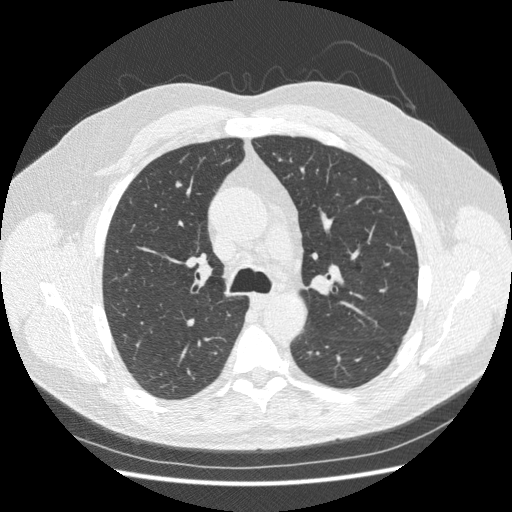
Slice 160/250 of a chest CT, counting up from the lowest; image width 360 mm, slice thickness 1.25 mm. Pulmonary nodule outlined by all four readers; box left=175, top=180, right=182, bottom=188 (the union of the readers' outlines on this slice); longest diameter on this slice 5.1–7.0 mm across the four outlines. The readers' ratings, as ranges where they differ, for the whole nodule: texture 5/5 (solid), all four readers agreeing; margin from 4/5 to 5/5 (circumscribed) across the four readers; sphericity from 3/5 (ovoid) to 5/5 (round) across the four readers; calcification absent, all four readers agreeing; internal structure soft tissue from all four readers; subtlety from 3/5 to 5/5 across the four readers; malignancy likelihood from 2/5 to 4/5 across the four readers. Scale key (1–5): texture non-solid→solid, margin indistinct→circumscribed, sphericity linear→round, subtlety extremely subtle→obvious, malignancy likelihood highly unlikely→highly suspicious of cancer. Box edges are in pixels from the top-left corner of the image.
Tube voltage 120 kVp; convolution kernel STANDARD.